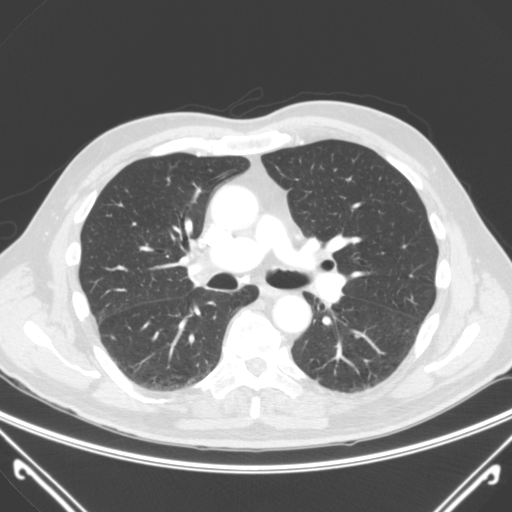
One axial slice (150 of 285, counting up from the lowest) of a chest CT acquired at 120 kVp with the B kernel; the image is 383 mm wide and the slice is 2.00 mm thick.
Pulmonary nodule, outlined by all four readers. Box on this slice left=110, top=335, right=116, bottom=340, the union of the readers' outlines on this slice; longest diameter on this slice 3.8 mm on average over the four outlines (1.7–5.4 mm). The readers' prevailing ratings and who disagreed, for the whole nodule: texture 5/5 (solid) by three of four readers; the rest gave 4/5 (one); margin 5/5 (circumscribed) by three of four readers; the rest gave 4/5 (one); sphericity 5/5 (round) by two of four readers; the rest gave 2/5 (one), 4/5 (one); calcification absent, all four readers agreeing; internal structure soft tissue, all four readers agreeing; subtlety split among the readers: 2/5 (one), 3/5 (one), 4/5 (one), 5/5 (one); malignancy likelihood split among the readers: 2/5 (two), 4/5 (two). Scale key (1–5): texture non-solid→solid, margin indistinct→circumscribed, sphericity linear→round, subtlety extremely subtle→obvious, malignancy likelihood highly unlikely→highly suspicious of cancer. Box edges are in pixels from the top-left corner of the image.